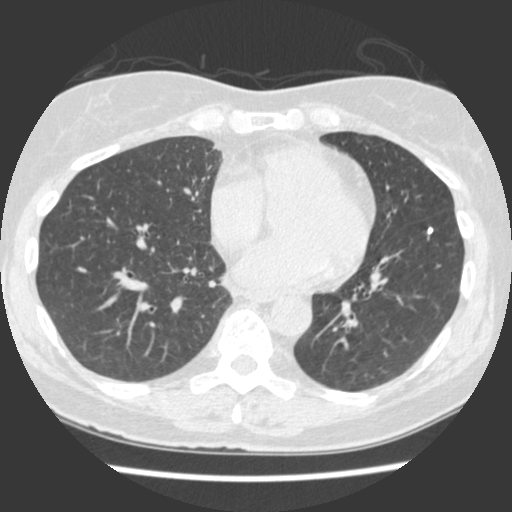
Axial chest CT slice 144 of 429 (counted from the lowest slice); tube voltage 120 kVp, convolution kernel STANDARD; slices 1.25 mm thick, image width 300 mm.
Pulmonary nodule, outlined by all four readers. Box on this slice left=426, top=226, right=434, bottom=235, the union of the readers' outlines on this slice; longest diameter on this slice 5.2 mm on average over the four outlines (4.7–5.4 mm). Ratings, by the readers' most common answer with dissent counted, for the whole nodule: texture 5/5 (solid) from all four readers; margin 5/5 (circumscribed), all four readers agreeing; sphericity 5/5 (round) by two of four readers; the rest gave 3/5 (ovoid) (one), 4/5 (one); calcification solid calcification from all four readers; internal structure soft tissue from all four readers; subtlety split among the readers: 4/5 (two), 5/5 (two); malignancy likelihood 1/5, all four readers agreeing. Scale key (1–5): texture non-solid→solid, margin indistinct→circumscribed, sphericity linear→round, subtlety extremely subtle→obvious, malignancy likelihood highly unlikely→highly suspicious of cancer. Box edges are in pixels from the top-left corner of the image.